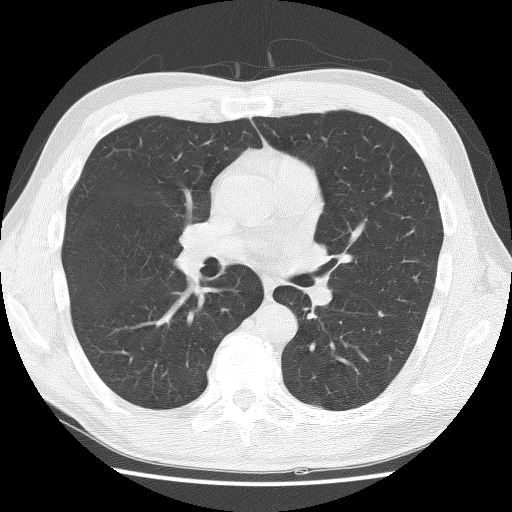
This is axial slice 72 of 132 (slice 1 is the lowest) of a chest CT; the image is 336 mm wide and the slice is 2.50 mm thick. Pulmonary nodule at left=309, top=402, right=322, bottom=409 (box = that reader's outline on this slice), outlined by one of the four readers; longest diameter on this slice 9.1 mm. That reader's ratings, for the whole nodule: texture 4/5; margin 4/5; sphericity 2/5; calcification absent; internal structure soft tissue; subtlety 4/5; malignancy likelihood 2/5. Scale key (1–5): texture non-solid→solid, margin indistinct→circumscribed, sphericity linear→round, subtlety extremely subtle→obvious, malignancy likelihood highly unlikely→highly suspicious of cancer. Box edges are in pixels from the top-left corner of the image.
Acquired at 140 kVp and reconstructed with the BONE kernel.